Axial chest CT slice 173 of 257 (counted from the lowest slice); tube voltage 120 kVp, convolution kernel STANDARD; slices 1.25 mm thick, image width 436 mm.
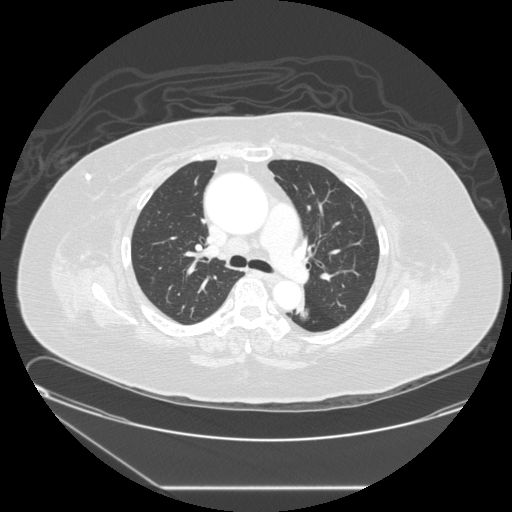
Pulmonary nodule outlined by all four readers; box left=296, top=305, right=311, bottom=322 (the union of the readers' outlines on this slice); longest diameter on this slice 13.2 mm on average over the four outlines (12.1–14.6 mm). The readers' prevailing ratings and who disagreed, for the whole nodule: texture split among the readers: 1/5 (non-solid) (two), 5/5 (solid) (two); margin 4/5 by two of four readers; the rest gave 2/5 (one), 3/5 (one); sphericity 4/5 by two of four readers; the rest gave 3/5 (ovoid) (one), 5/5 (round) (one); calcification absent from all four readers; internal structure soft tissue, all four readers agreeing; subtlety 4/5 by three of four readers; the rest gave 1/5 (one); malignancy likelihood split among the readers: 2/5 (one), 3/5 (one), 4/5 (one), 5/5 (one). Scale key (1–5): texture non-solid→solid, margin indistinct→circumscribed, sphericity linear→round, subtlety extremely subtle→obvious, malignancy likelihood highly unlikely→highly suspicious of cancer. Box edges are in pixels from the top-left corner of the image.